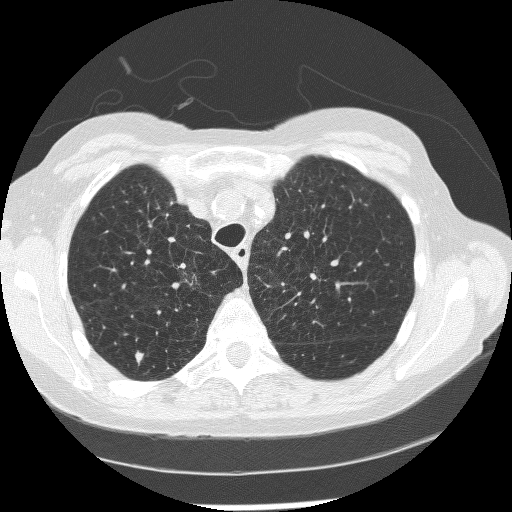
Slice 214/267 of a chest CT, counting up from the lowest; image width 305 mm, slice thickness 1.25 mm. Pulmonary nodule, outlined by all four readers. Box on this slice left=134, top=350, right=144, bottom=366, the union of the readers' outlines on this slice; longest diameter on this slice 6.0–9.0 mm across the four outlines. The readers' ratings, as ranges where they differ, for the whole nodule: texture from 4/5 to 5/5 (solid) across the four readers; margin from 3/5 to 4/5 across the four readers; sphericity from 2/5 to 3/5 (ovoid) across the four readers; calcification absent, all four readers agreeing; internal structure soft tissue from all four readers; subtlety 3–5/5 (the readers disagree); malignancy likelihood from 3/5 to 4/5 across the four readers. Scale key (1–5): texture non-solid→solid, margin indistinct→circumscribed, sphericity linear→round, subtlety extremely subtle→obvious, malignancy likelihood highly unlikely→highly suspicious of cancer. Box edges are in pixels from the top-left corner of the image.
Acquired at 120 kVp and reconstructed with the BONE kernel.